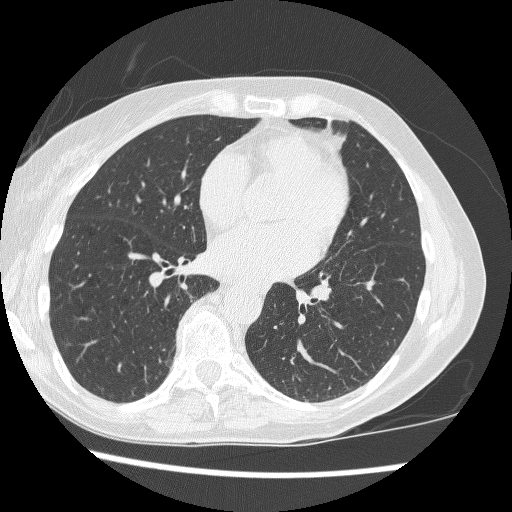
Axial chest CT slice 127 of 257 (counted from the lowest slice); tube voltage 120 kVp, convolution kernel BONE; slices 1.25 mm thick, image width 321 mm.
Pulmonary nodule outlined by all four readers, one of them on this slice; box left=165, top=359, right=171, bottom=366 (the one reader's outline on this slice); longest diameter on this slice 5.1 mm. The readers' ratings, as ranges where they differ, for the whole nodule: texture from 4/5 to 5/5 (solid) across the four readers; margin from 3/5 to 4/5 across the four readers; sphericity from 2/5 to 3/5 (ovoid) across the four readers; calcification absent from all four readers; internal structure soft tissue from all four readers; subtlety rated between 3 and 4 out of 5 by the four readers; malignancy likelihood 2–3/5 (the readers disagree). Scale key (1–5): texture non-solid→solid, margin indistinct→circumscribed, sphericity linear→round, subtlety extremely subtle→obvious, malignancy likelihood highly unlikely→highly suspicious of cancer. Box edges are in pixels from the top-left corner of the image.